Chest CT, axial plane, 130 kVp, kernel B31s. Slice 37/107 from the bottom of the scan; thickness 3.00 mm; image width 380 mm.
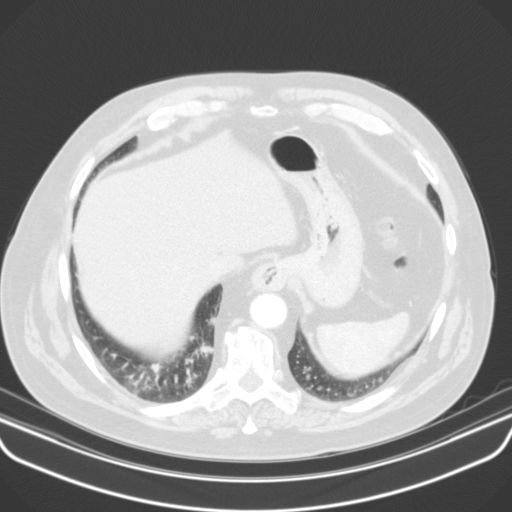
Pulmonary nodule outlined by one of the four readers; box left=152, top=364, right=159, bottom=373 (that reader's outline on this slice); longest diameter on this slice 6.8 mm. That reader's ratings, for the whole nodule: texture 4/5; margin 2/5; sphericity 4/5; calcification absent; internal structure soft tissue; subtlety 4/5; malignancy likelihood 3/5. Scale key (1–5): texture non-solid→solid, margin indistinct→circumscribed, sphericity linear→round, subtlety extremely subtle→obvious, malignancy likelihood highly unlikely→highly suspicious of cancer. Box edges are in pixels from the top-left corner of the image.